One axial slice (127 of 238, counting up from the lowest) of a chest CT acquired at 120 kVp with the BONE kernel; the image is 360 mm wide and the slice is 1.25 mm thick.
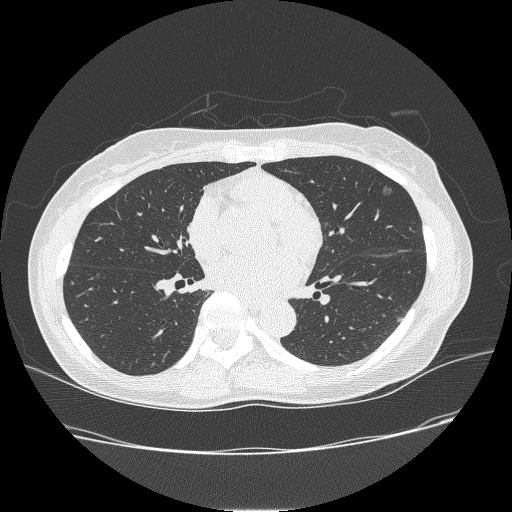
Pulmonary nodule outlined by all four readers; box left=382, top=185, right=393, bottom=196 (the union of the readers' outlines on this slice); median longest diameter on this slice 8.1 mm (readers' outlines 7.9–8.2 mm). Median ratings and the readers' spread, for the whole nodule: median texture 1/5 (non-solid) (readers ranged 1/5 (non-solid) to 3/5 (part-solid)); margin 1/5 (indistinct) at the median of four readers, spread 1/5 (indistinct) to 5/5 (circumscribed); median sphericity 4/5 (readers ranged 3/5 (ovoid) to 5/5 (round)); calcification absent from all four readers; internal structure soft tissue from all four readers; subtlety 3.5/5 at the median of four readers, spread 2–4; malignancy likelihood 3.5/5 at the median of four readers, spread 2–4. Scale key (1–5): texture non-solid→solid, margin indistinct→circumscribed, sphericity linear→round, subtlety extremely subtle→obvious, malignancy likelihood highly unlikely→highly suspicious of cancer. Box edges are in pixels from the top-left corner of the image.